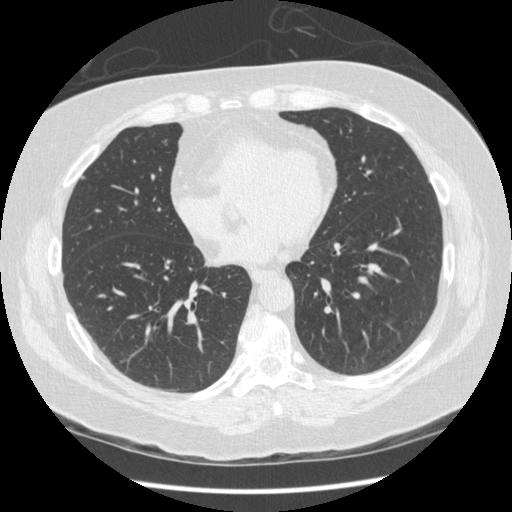
Axial chest CT slice 167 of 436 (counted from the lowest slice); 1.25 mm thick, image width 360 mm. Pulmonary nodule, outlined by three of the four readers. Box on this slice left=80, top=175, right=86, bottom=180, the union of the readers' outlines on this slice; the three outlines give a longest diameter on this slice between 3.1 and 4.7 mm. The readers' ratings, as ranges where they differ, for the whole nodule: texture 5/5 (solid), all three readers agreeing; margin from 4/5 to 5/5 (circumscribed) across the three readers; sphericity from 2/5 to 4/5 across the three readers; calcification absent, all three readers agreeing; internal structure soft tissue from all three readers; subtlety from 3/5 to 5/5 across the three readers; malignancy likelihood 2/5, all three readers agreeing. Scale key (1–5): texture non-solid→solid, margin indistinct→circumscribed, sphericity linear→round, subtlety extremely subtle→obvious, malignancy likelihood highly unlikely→highly suspicious of cancer. Box edges are in pixels from the top-left corner of the image.
Acquired at 120 kVp and reconstructed with the STANDARD kernel.